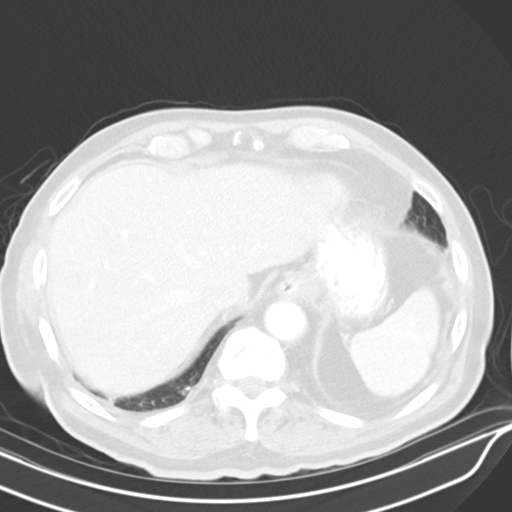
Slice 194/319 of a chest CT, counting up from the lowest; image width 373 mm, slice thickness 4.00 mm. Pulmonary nodule at left=186, top=387, right=191, bottom=391 (box = that reader's outline on this slice), outlined by one of the four readers; longest diameter on this slice 4.2 mm. That reader's ratings, for the whole nodule: texture 5/5 (solid); margin 4/5; sphericity 5/5 (round); calcification solid calcification; internal structure soft tissue; subtlety 5/5; malignancy likelihood 1/5. Scale key (1–5): texture non-solid→solid, margin indistinct→circumscribed, sphericity linear→round, subtlety extremely subtle→obvious, malignancy likelihood highly unlikely→highly suspicious of cancer. Box edges are in pixels from the top-left corner of the image.
Tube voltage 130 kVp; convolution kernel B30s.